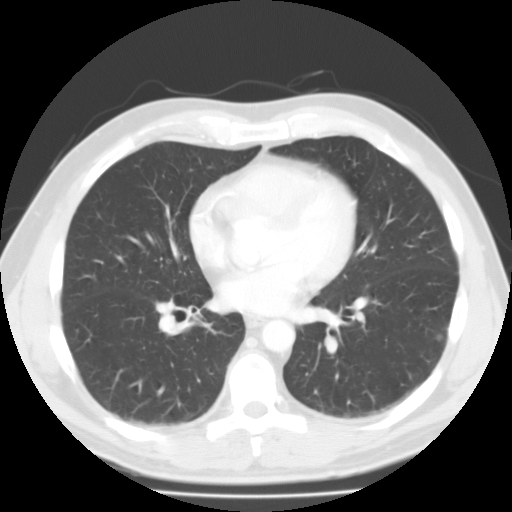
Axial chest CT slice 56 of 116 (counted from the lowest slice); 3.00 mm thick, image width 366 mm. Pulmonary nodule, outlined by two of the four readers. Box on this slice left=437, top=334, right=444, bottom=342, the union of the readers' outlines on this slice; longest diameter on this slice 5.6 mm on average over the two outlines (5.1–6.1 mm). Ratings, by the readers' most common answer with dissent counted, for the whole nodule: texture split among the readers: 2/5 (one), 4/5 (one); margin 3/5, both readers agreeing; sphericity 3/5 (ovoid) from both readers; calcification absent from both readers; internal structure soft tissue from both readers; subtlety split among the readers: 3/5 (one), 4/5 (one); malignancy likelihood 3/5, both readers agreeing. Scale key (1–5): texture non-solid→solid, margin indistinct→circumscribed, sphericity linear→round, subtlety extremely subtle→obvious, malignancy likelihood highly unlikely→highly suspicious of cancer. Box edges are in pixels from the top-left corner of the image.
Tube voltage 135 kVp; convolution kernel FC01.